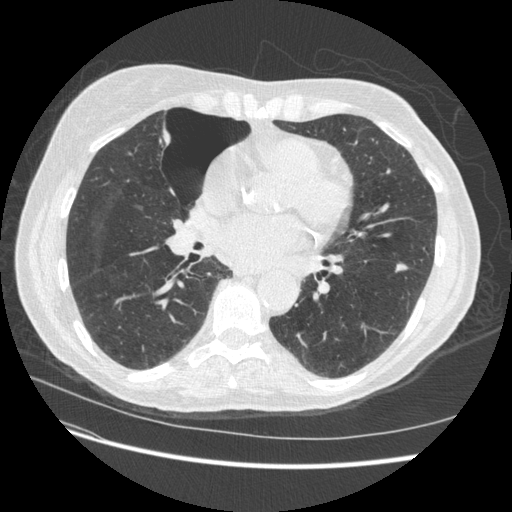
Chest CT, axial plane, 120 kVp, kernel STANDARD. Slice 230/509 from the bottom of the scan; thickness 1.25 mm; image width 360 mm.
Pulmonary nodule, outlined by three of the four readers. Box on this slice left=395, top=262, right=409, bottom=273, the union of the readers' outlines on this slice; longest diameter on this slice 9.7 mm on average over the three outlines (8.5–10.5 mm). The readers' prevailing ratings and who disagreed, for the whole nodule: most readers (two of three) put texture at 5/5 (solid), others 4/5 (one); margin split among the readers: 3/5 (one), 4/5 (one), 5/5 (circumscribed) (one); sphericity split among the readers: 2/5 (one), 3/5 (ovoid) (one), 4/5 (one); calcification absent from all three readers; internal structure soft tissue from all three readers; subtlety 4/5 from all three readers; malignancy likelihood split among the readers: 2/5 (one), 3/5 (one), 4/5 (one). Scale key (1–5): texture non-solid→solid, margin indistinct→circumscribed, sphericity linear→round, subtlety extremely subtle→obvious, malignancy likelihood highly unlikely→highly suspicious of cancer. Box edges are in pixels from the top-left corner of the image.